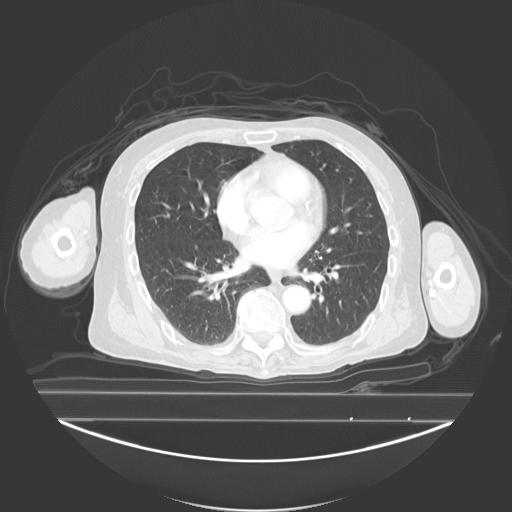
Axial chest CT slice 107 of 278 (counted from the lowest slice); tube voltage 130 kVp, convolution kernel B40s; slices 3.00 mm thick, image width 500 mm.
Pulmonary nodule at left=194, top=245, right=198, bottom=249 (box = the union of the readers' outlines on this slice), outlined by three of the four readers; median longest diameter on this slice 3.5 mm (readers' outlines 3.5–5.5 mm). Median ratings and the readers' spread, for the whole nodule: median texture 3/5 (part-solid) (readers ranged 1/5 (non-solid) to 5/5 (solid)); median margin 4/5 (readers ranged 3/5 to 5/5 (circumscribed)); sphericity 5/5 (round), all three readers agreeing; calcification absent from all three readers; internal structure soft tissue, all three readers agreeing; median subtlety 3/5 (readers ranged 2–4); median malignancy likelihood 2/5 (readers ranged 2–3). Scale key (1–5): texture non-solid→solid, margin indistinct→circumscribed, sphericity linear→round, subtlety extremely subtle→obvious, malignancy likelihood highly unlikely→highly suspicious of cancer. Box edges are in pixels from the top-left corner of the image.